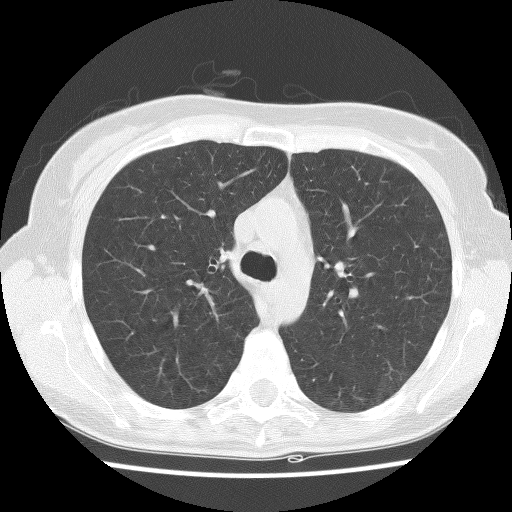
This is axial slice 85 of 122 (slice 1 is the lowest) of a chest CT; the image is 299 mm wide and the slice is 2.50 mm thick. The readers outlined no nodule of 3 mm or more on this slice.
Scan settings: 140 kVp, BONE reconstruction kernel.